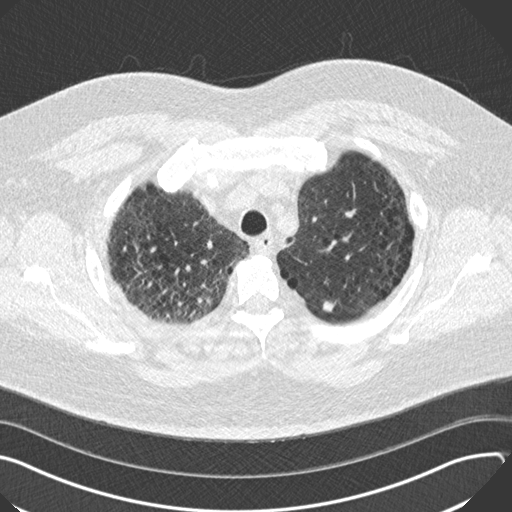
This is axial slice 155 of 187 (slice 1 is the lowest) of a chest CT; the image is 380 mm wide and the slice is 2.00 mm thick. Pulmonary nodule outlined by all four readers; box left=322, top=300, right=336, bottom=313 (the union of the readers' outlines on this slice); median longest diameter on this slice 10.3 mm (readers' outlines 9.1–11.3 mm). Median ratings and the readers' spread, for the whole nodule: texture 5/5 (solid) at the median of four readers, spread 4/5 to 5/5 (solid); median margin 4.5/5 (readers ranged 4/5 to 5/5 (circumscribed)); sphericity 4/5, all four readers agreeing; calcification absent from all four readers; internal structure soft tissue from all four readers; subtlety 4/5 at the median of four readers, spread 3–5; malignancy likelihood 3.5/5 at the median of four readers, spread 2–4. Scale key (1–5): texture non-solid→solid, margin indistinct→circumscribed, sphericity linear→round, subtlety extremely subtle→obvious, malignancy likelihood highly unlikely→highly suspicious of cancer. Box edges are in pixels from the top-left corner of the image.
Tube voltage 120 kVp; convolution kernel B30f.